Axial chest CT slice 187 of 368 (counted from the lowest slice); tube voltage 120 kVp, convolution kernel B70f; slices 2.00 mm thick, image width 319 mm.
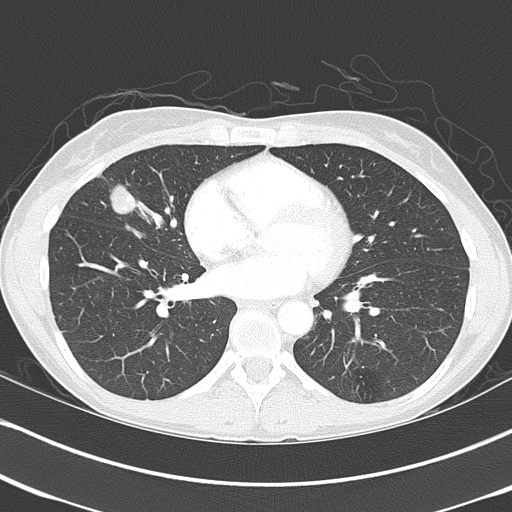
Pulmonary nodule outlined by all four readers; box left=109, top=181, right=137, bottom=215 (the union of the readers' outlines on this slice); longest diameter on this slice 20.3 mm on average over the four outlines (18.2–22.6 mm). Ratings, by the readers' most common answer with dissent counted, for the whole nodule: texture 5/5 (solid) from all four readers; margin 4/5 by two of four readers; the rest gave 2/5 (one), 5/5 (circumscribed) (one); sphericity 3/5 (ovoid) by three of four readers; the rest gave 2/5 (one); calcification split among the readers: laminated calcification (one), absent (one), popcorn calcification (one), non-central calcification (one); internal structure soft tissue from all four readers; subtlety 5/5, all four readers agreeing; malignancy likelihood split among the readers: 1/5 (one), 2/5 (one), 4/5 (one), 5/5 (one). Scale key (1–5): texture non-solid→solid, margin indistinct→circumscribed, sphericity linear→round, subtlety extremely subtle→obvious, malignancy likelihood highly unlikely→highly suspicious of cancer. Box edges are in pixels from the top-left corner of the image.